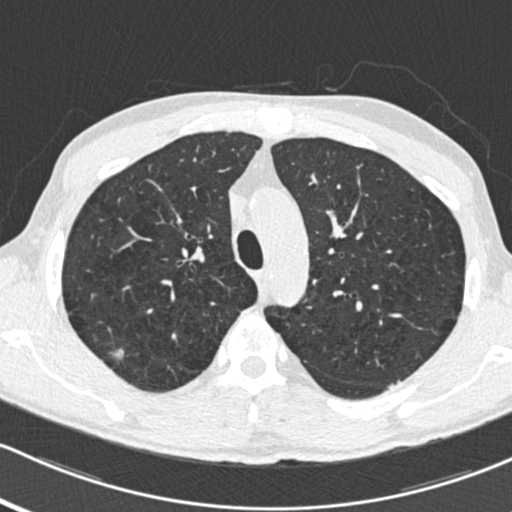
Axial chest CT slice 372 of 483 (counted from the lowest slice); tube voltage 120 kVp, convolution kernel B30f; slices 0.75 mm thick, image width 316 mm.
Pulmonary nodule, outlined by three of the four readers. Box on this slice left=108, top=347, right=125, bottom=361, the union of the readers' outlines on this slice; longest diameter on this slice 9.1 mm on average over the three outlines (7.7–10.5 mm). Ratings, by the readers' most common answer with dissent counted, for the whole nodule: texture 2/5 by two of three readers; the rest gave 3/5 (part-solid) (one); most readers (two of three) put margin at 2/5, others 1/5 (indistinct) (one); most readers (two of three) put sphericity at 3/5 (ovoid), others 4/5 (one); calcification absent from all three readers; internal structure soft tissue, all three readers agreeing; subtlety 4/5 by two of three readers; the rest gave 2/5 (one); malignancy likelihood 3/5 by two of three readers; the rest gave 5/5 (one). Scale key (1–5): texture non-solid→solid, margin indistinct→circumscribed, sphericity linear→round, subtlety extremely subtle→obvious, malignancy likelihood highly unlikely→highly suspicious of cancer. Box edges are in pixels from the top-left corner of the image.